Chest CT, axial plane, 120 kVp, kernel B45f. Slice 149/301 from the bottom of the scan; thickness 1.00 mm; image width 280 mm.
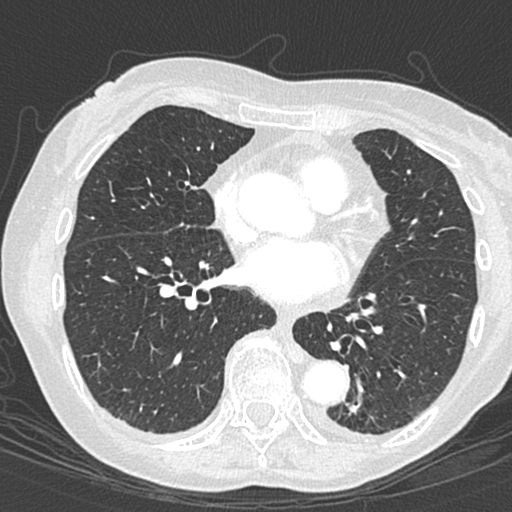
Pulmonary nodule at left=349, top=402, right=361, bottom=414 (box = the union of the readers' outlines on this slice), outlined by three of the four readers, two of them on this slice; the two outlines give a longest diameter on this slice between 3.1 and 7.8 mm. Ratings across the readers, for the whole nodule: texture 5/5 (solid), all three readers agreeing; margin from 3/5 to 5/5 (circumscribed) across the three readers; sphericity from 3/5 (ovoid) to 5/5 (round) across the three readers; calcification: solid calcification (two), central calcification (one); internal structure soft tissue from all three readers; subtlety rated between 4 and 5 out of 5 by the three readers; malignancy likelihood 1/5, all three readers agreeing. Scale key (1–5): texture non-solid→solid, margin indistinct→circumscribed, sphericity linear→round, subtlety extremely subtle→obvious, malignancy likelihood highly unlikely→highly suspicious of cancer. Box edges are in pixels from the top-left corner of the image.